One axial slice (302 of 605, counting up from the lowest) of a chest CT acquired at 120 kVp with the STANDARD kernel; the image is 360 mm wide and the slice is 1.25 mm thick.
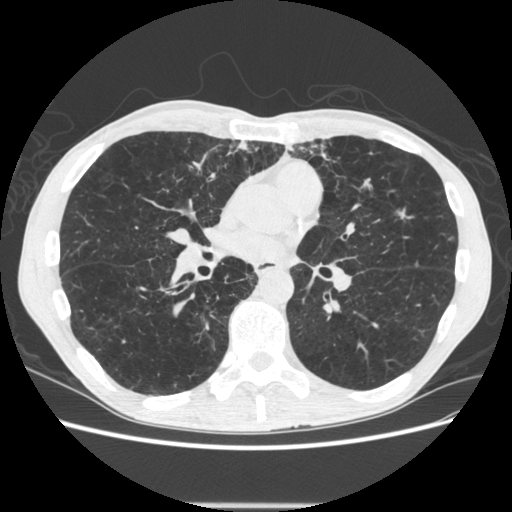
No nodule 3 mm or larger was outlined here by any reader.